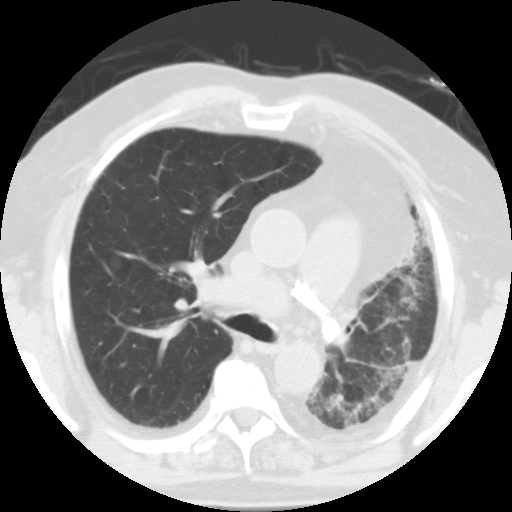
Axial chest CT slice 74 of 113 (counted from the lowest slice); 3.00 mm thick, image width 326 mm. Pulmonary nodule at left=107, top=255, right=124, bottom=273 (box = the union of the readers' outlines on this slice), outlined by two of the four readers; longest diameter on this slice 10.4 mm on average over the two outlines (9.2–11.5 mm). The readers' prevailing ratings and who disagreed, for the whole nodule: texture 1/5 (non-solid), both readers agreeing; margin split among the readers: 1/5 (indistinct) (one), 2/5 (one); sphericity split among the readers: 4/5 (one), 5/5 (round) (one); calcification absent, both readers agreeing; internal structure soft tissue from both readers; subtlety 1/5 from both readers; malignancy likelihood 3/5, both readers agreeing. Scale key (1–5): texture non-solid→solid, margin indistinct→circumscribed, sphericity linear→round, subtlety extremely subtle→obvious, malignancy likelihood highly unlikely→highly suspicious of cancer. Box edges are in pixels from the top-left corner of the image.
Tube voltage 135 kVp; convolution kernel FC01.